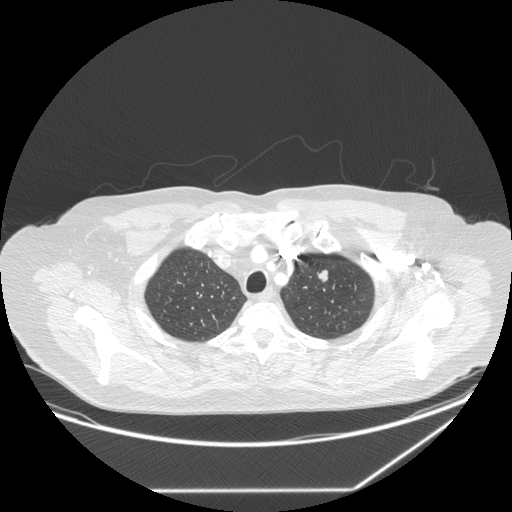
Axial slice 218 of 258 of a chest CT (slice 1 is the lowest), reconstructed with the STANDARD kernel at 120 kVp; 1.25 mm slice thickness and 440 mm image width.
Pulmonary nodule at left=317, top=269, right=328, bottom=283 (box = the union of the readers' outlines on this slice), outlined by all four readers; longest diameter on this slice 11.3 mm on average over the four outlines (9.3–12.5 mm). The readers' prevailing ratings and who disagreed, for the whole nodule: texture 5/5 (solid) from all four readers; margin split among the readers: 4/5 (two), 5/5 (circumscribed) (two); sphericity 3/5 (ovoid) by two of four readers; the rest gave 4/5 (one), 5/5 (round) (one); calcification absent, all four readers agreeing; internal structure soft tissue from all four readers; most readers (three of four) put subtlety at 5/5, others 4/5 (one); malignancy likelihood split among the readers: 3/5 (two), 4/5 (two). Scale key (1–5): texture non-solid→solid, margin indistinct→circumscribed, sphericity linear→round, subtlety extremely subtle→obvious, malignancy likelihood highly unlikely→highly suspicious of cancer. Box edges are in pixels from the top-left corner of the image.